Axial chest CT slice 164 of 233 (counted from the lowest slice); tube voltage 120 kVp, convolution kernel STANDARD; slices 1.25 mm thick, image width 340 mm.
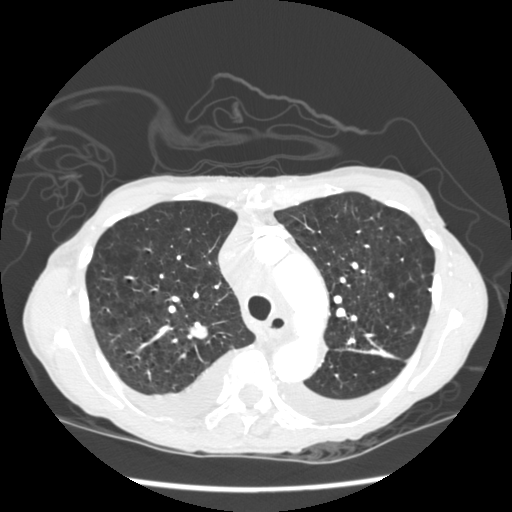
Pulmonary nodule, outlined by all four readers. Box on this slice left=188, top=322, right=208, bottom=339, the union of the readers' outlines on this slice; the four outlines give a longest diameter on this slice between 12.5 and 13.4 mm. Ratings across the readers, for the whole nodule: texture 5/5 (solid) from all four readers; margin from 4/5 to 5/5 (circumscribed) across the four readers; sphericity from 3/5 (ovoid) to 4/5 across the four readers; calcification absent from all four readers; internal structure soft tissue from all four readers; subtlety 4–5/5 (the readers disagree); malignancy likelihood rated between 2 and 4 out of 5 by the four readers. Scale key (1–5): texture non-solid→solid, margin indistinct→circumscribed, sphericity linear→round, subtlety extremely subtle→obvious, malignancy likelihood highly unlikely→highly suspicious of cancer. Box edges are in pixels from the top-left corner of the image.